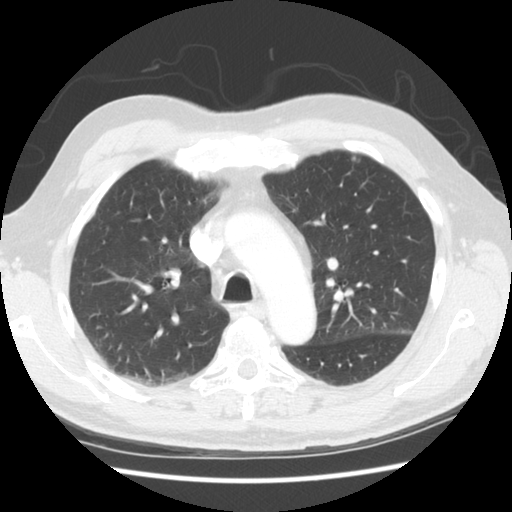
Axial chest CT slice 183 of 258 (counted from the lowest slice); tube voltage 120 kVp, convolution kernel STANDARD; slices 2.50 mm thick, image width 340 mm.
Pulmonary nodule outlined by one of the four readers; box left=351, top=156, right=360, bottom=163 (that reader's outline on this slice); longest diameter on this slice 6.8 mm. Ratings by that reader, for the whole nodule: texture 5/5 (solid); margin 5/5 (circumscribed); sphericity 4/5; calcification solid calcification; internal structure soft tissue; subtlety 5/5; malignancy likelihood 1/5. Scale key (1–5): texture non-solid→solid, margin indistinct→circumscribed, sphericity linear→round, subtlety extremely subtle→obvious, malignancy likelihood highly unlikely→highly suspicious of cancer. Box edges are in pixels from the top-left corner of the image.